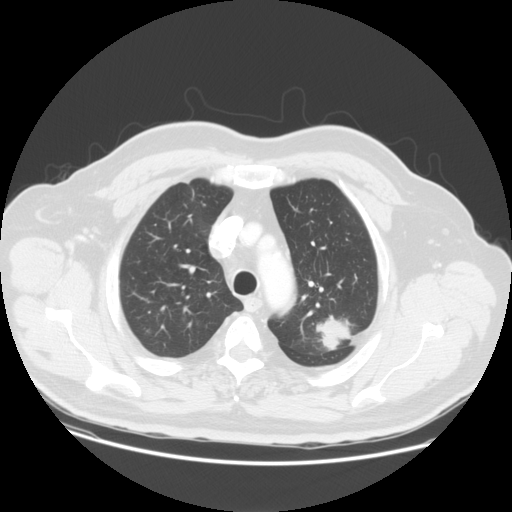
Axial chest CT slice 119 of 149 (counted from the lowest slice); tube voltage 120 kVp, convolution kernel STANDARD; slices 2.50 mm thick, image width 400 mm.
Pulmonary nodule outlined by three of the four readers; box left=317, top=315, right=351, bottom=350 (the union of the readers' outlines on this slice); longest diameter on this slice 27.8 mm on average over the three outlines (26.6–28.4 mm). Ratings, by the readers' most common answer with dissent counted, for the whole nodule: texture 5/5 (solid), all three readers agreeing; margin 4/5 by two of three readers; the rest gave 5/5 (circumscribed) (one); most readers (two of three) put sphericity at 4/5, others 5/5 (round) (one); calcification absent, all three readers agreeing; internal structure soft tissue from all three readers; subtlety 5/5 from all three readers; most readers (two of three) put malignancy likelihood at 5/5, others 4/5 (one). Scale key (1–5): texture non-solid→solid, margin indistinct→circumscribed, sphericity linear→round, subtlety extremely subtle→obvious, malignancy likelihood highly unlikely→highly suspicious of cancer. Box edges are in pixels from the top-left corner of the image.